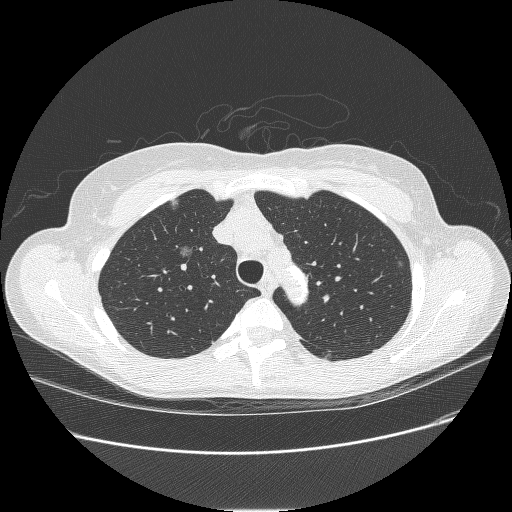
Axial chest CT slice 194 of 238 (counted from the lowest slice); tube voltage 120 kVp, convolution kernel BONE; slices 1.25 mm thick, image width 360 mm.
Three pulmonary nodules are outlined on this slice; from the image's left to its right: (1) Pulmonary nodule at left=170, top=197, right=179, bottom=210 (box = the union of the readers' outlines on this slice), outlined by all four readers; longest diameter on this slice 8.5 mm on average over the four outlines (6.3–9.6 mm). The readers' prevailing ratings and who disagreed, for the whole nodule: texture 1/5 (non-solid) by three of four readers; the rest gave 3/5 (part-solid) (one); margin 1/5 (indistinct) by three of four readers; the rest gave 5/5 (circumscribed) (one); sphericity 4/5 by two of four readers; the rest gave 3/5 (ovoid) (one), 5/5 (round) (one); calcification absent, all four readers agreeing; internal structure soft tissue from all four readers; subtlety 4/5 by two of four readers; the rest gave 2/5 (one), 3/5 (one); malignancy likelihood 4/5 by two of four readers; the rest gave 2/5 (one), 3/5 (one). (2) Pulmonary nodule at left=179, top=245, right=194, bottom=258 (box = the union of the readers' outlines on this slice), outlined by all four readers; longest diameter on this slice 9.4 mm on average over the four outlines (7.3–11.6 mm). The readers' prevailing ratings and who disagreed, for the whole nodule: texture 1/5 (non-solid) by three of four readers; the rest gave 3/5 (part-solid) (one); margin 1/5 (indistinct) by two of four readers; the rest gave 2/5 (one), 5/5 (circumscribed) (one); sphericity 5/5 (round) by two of four readers; the rest gave 3/5 (ovoid) (one), 4/5 (one); calcification absent, all four readers agreeing; internal structure soft tissue from all four readers; subtlety 4/5 by two of four readers; the rest gave 2/5 (one), 3/5 (one); malignancy likelihood 4/5 by two of four readers; the rest gave 2/5 (one), 3/5 (one). (3) Pulmonary nodule outlined by all four readers; box left=397, top=260, right=404, bottom=268 (the union of the readers' outlines on this slice); longest diameter on this slice 5.7 mm on average over the four outlines (5.1–6.0 mm). The readers' prevailing ratings and who disagreed, for the whole nodule: texture 1/5 (non-solid) by two of four readers; the rest gave 2/5 (one), 3/5 (part-solid) (one); margin 1/5 (indistinct) by three of four readers; the rest gave 4/5 (one); sphericity 4/5 from all four readers; calcification absent from all four readers; internal structure soft tissue, all four readers agreeing; subtlety split among the readers: 2/5 (two), 4/5 (two); most readers (three of four) put malignancy likelihood at 4/5, others 3/5 (one). Scale key (1–5): texture non-solid→solid, margin indistinct→circumscribed, sphericity linear→round, subtlety extremely subtle→obvious, malignancy likelihood highly unlikely→highly suspicious of cancer. Box edges are in pixels from the top-left corner of the image.